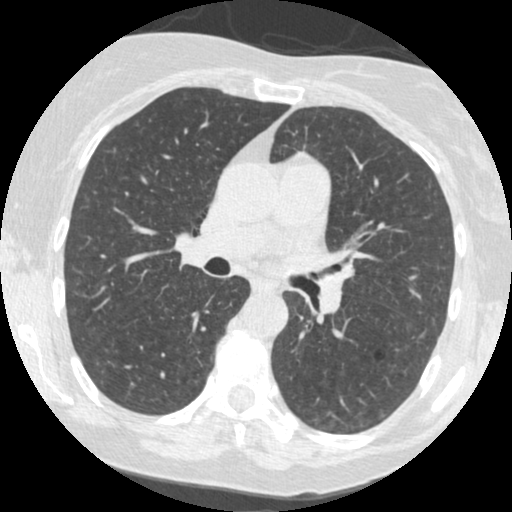
Chest CT, axial plane, 120 kVp, kernel STANDARD. Slice 257/484 from the bottom of the scan; thickness 1.25 mm; image width 300 mm.
Pulmonary nodule at left=418, top=330, right=426, bottom=337 (box = the one reader's outline on this slice), outlined by all four readers, one of them on this slice; longest diameter on this slice 6.2 mm. Ratings across the readers, for the whole nodule: texture 5/5 (solid), all four readers agreeing; margin from 4/5 to 5/5 (circumscribed) across the four readers; sphericity from 3/5 (ovoid) to 4/5 across the four readers; calcification absent, all four readers agreeing; internal structure soft tissue, all four readers agreeing; subtlety from 4/5 to 5/5 across the four readers; malignancy likelihood 2–4/5 (the readers disagree). Scale key (1–5): texture non-solid→solid, margin indistinct→circumscribed, sphericity linear→round, subtlety extremely subtle→obvious, malignancy likelihood highly unlikely→highly suspicious of cancer. Box edges are in pixels from the top-left corner of the image.